Axial slice 144 of 239 of a chest CT (slice 1 is the lowest), reconstructed with the BONE kernel at 120 kVp; 1.25 mm slice thickness and 407 mm image width.
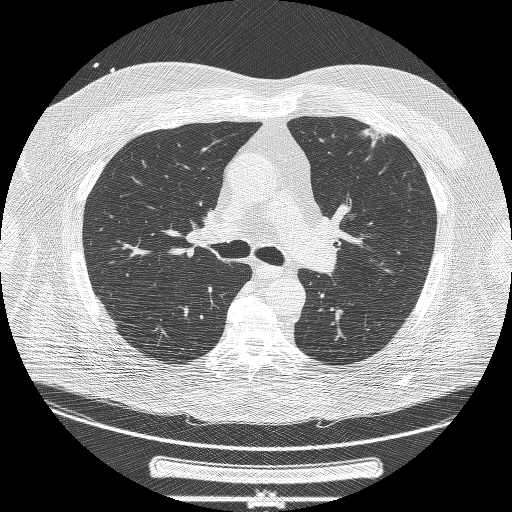
Pulmonary nodule, outlined by two of the four readers. Box on this slice left=360, top=127, right=386, bottom=147, the union of the readers' outlines on this slice; longest diameter on this slice 20.1–20.8 mm across the two outlines. The readers' ratings, as ranges where they differ, for the whole nodule: texture from 3/5 (part-solid) to 5/5 (solid) across the two readers; margin from 1/5 (indistinct) to 3/5 across the two readers; sphericity from 1/5 (linear) to 3/5 (ovoid) across the two readers; calcification absent from both readers; internal structure soft tissue from both readers; subtlety 5/5 from both readers; malignancy likelihood 5/5 from both readers. Scale key (1–5): texture non-solid→solid, margin indistinct→circumscribed, sphericity linear→round, subtlety extremely subtle→obvious, malignancy likelihood highly unlikely→highly suspicious of cancer. Box edges are in pixels from the top-left corner of the image.